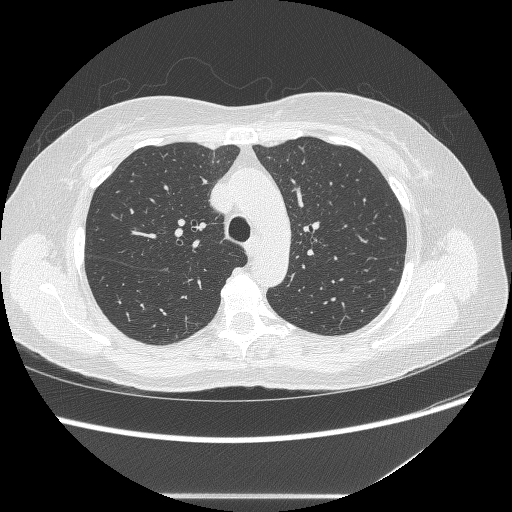
Axial chest CT slice 173 of 236 (counted from the lowest slice); tube voltage 120 kVp, convolution kernel BONE; slices 1.25 mm thick, image width 360 mm.
The readers outlined no nodule of 3 mm or more on this slice.